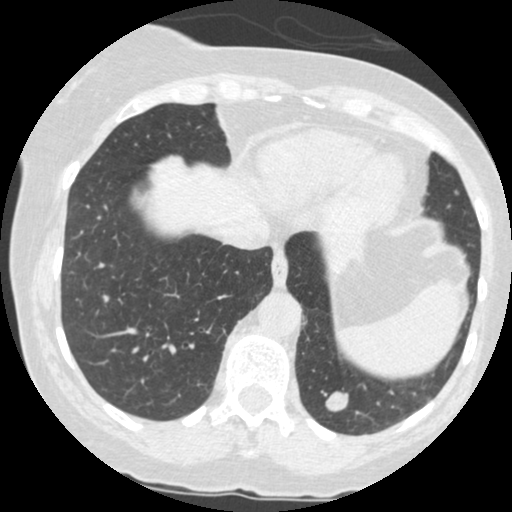
Axial chest CT slice 116 of 484 (counted from the lowest slice); tube voltage 120 kVp, convolution kernel STANDARD; slices 1.25 mm thick, image width 300 mm.
Pulmonary nodule, outlined by all four readers. Box on this slice left=324, top=390, right=348, bottom=413, the union of the readers' outlines on this slice; longest diameter on this slice 14.5 mm on average over the four outlines (13.7–15.5 mm). Ratings, by the readers' most common answer with dissent counted, for the whole nodule: texture 5/5 (solid) from all four readers; margin 5/5 (circumscribed) from all four readers; sphericity 4/5 by two of four readers; the rest gave 3/5 (ovoid) (one), 5/5 (round) (one); calcification absent, all four readers agreeing; internal structure soft tissue, all four readers agreeing; subtlety 5/5, all four readers agreeing; malignancy likelihood 5/5 by two of four readers; the rest gave 2/5 (one), 3/5 (one). Scale key (1–5): texture non-solid→solid, margin indistinct→circumscribed, sphericity linear→round, subtlety extremely subtle→obvious, malignancy likelihood highly unlikely→highly suspicious of cancer. Box edges are in pixels from the top-left corner of the image.